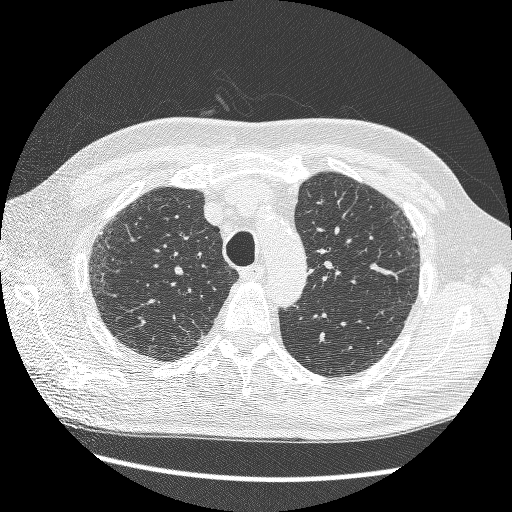
Slice 200/264 of a chest CT, counting up from the lowest; image width 360 mm, slice thickness 1.25 mm. Pulmonary nodule, outlined by three of the four readers, two of them on this slice. Box on this slice left=412, top=232, right=415, bottom=236, the union of the readers' outlines on this slice; longest diameter on this slice 3.1 mm across the two outlines. Ratings across the readers, for the whole nodule: texture 5/5 (solid) from all three readers; margin from 4/5 to 5/5 (circumscribed) across the three readers; sphericity from 1/5 (linear) to 3/5 (ovoid) across the three readers; calcification solid calcification, all three readers agreeing; internal structure soft tissue from all three readers; subtlety from 1/5 to 4/5 across the three readers; malignancy likelihood 1/5, all three readers agreeing. Scale key (1–5): texture non-solid→solid, margin indistinct→circumscribed, sphericity linear→round, subtlety extremely subtle→obvious, malignancy likelihood highly unlikely→highly suspicious of cancer. Box edges are in pixels from the top-left corner of the image.
Scan settings: 120 kVp, BONE reconstruction kernel.